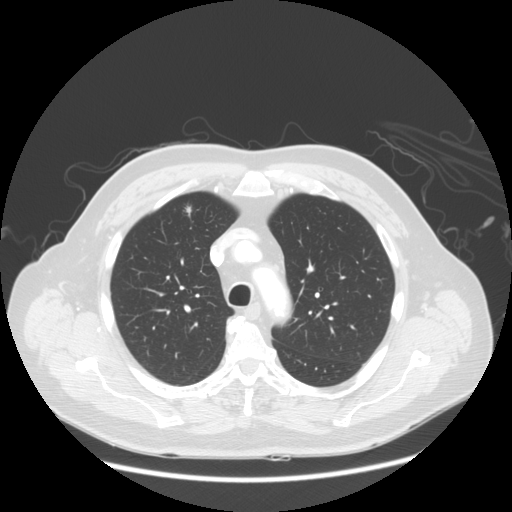
This is axial slice 96 of 128 (slice 1 is the lowest) of a chest CT; the image is 400 mm wide and the slice is 2.50 mm thick. Pulmonary nodule at left=184, top=204, right=192, bottom=213 (box = the union of the readers' outlines on this slice), outlined by all four readers; median longest diameter on this slice 6.4 mm (readers' outlines 5.6–7.7 mm). Median ratings and the readers' spread, for the whole nodule: texture 5/5 (solid), all four readers agreeing; margin 4/5, all four readers agreeing; sphericity 4/5 at the median of four readers, spread 3/5 (ovoid) to 4/5; calcification absent, all four readers agreeing; internal structure soft tissue from all four readers; median subtlety 4/5 (readers ranged 4–5); malignancy likelihood 3/5 at the median of four readers, spread 3–4. Scale key (1–5): texture non-solid→solid, margin indistinct→circumscribed, sphericity linear→round, subtlety extremely subtle→obvious, malignancy likelihood highly unlikely→highly suspicious of cancer. Box edges are in pixels from the top-left corner of the image.
Scan settings: 120 kVp, STANDARD reconstruction kernel.